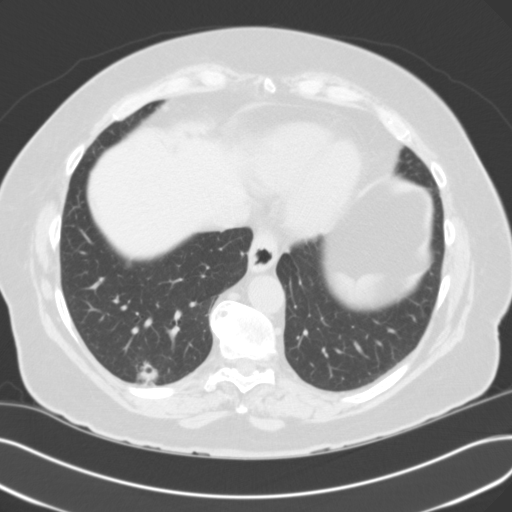
Slice 43/112 of a chest CT, counting up from the lowest; image width 364 mm, slice thickness 3.00 mm. Pulmonary nodule, outlined by all four readers. Box on this slice left=136, top=361, right=161, bottom=384, the union of the readers' outlines on this slice; median longest diameter on this slice 15.8 mm (readers' outlines 15.0–18.2 mm). Median ratings and the readers' spread, for the whole nodule: median texture 4.5/5 (readers ranged 3/5 (part-solid) to 5/5 (solid)); margin 4.5/5 at the median of four readers, spread 3/5 to 5/5 (circumscribed); median sphericity 5/5 (round) (readers ranged 3/5 (ovoid) to 5/5 (round)); calcification absent, all four readers agreeing; internal structure soft tissue from all four readers; subtlety 5/5, all four readers agreeing; malignancy likelihood 4/5 at the median of four readers, spread 2–5. Scale key (1–5): texture non-solid→solid, margin indistinct→circumscribed, sphericity linear→round, subtlety extremely subtle→obvious, malignancy likelihood highly unlikely→highly suspicious of cancer. Box edges are in pixels from the top-left corner of the image.
Scan settings: 120 kVp, B31f reconstruction kernel.